Chest CT, axial plane, 135 kVp, kernel FC01. Slice 75/109 from the bottom of the scan; thickness 3.00 mm; image width 344 mm.
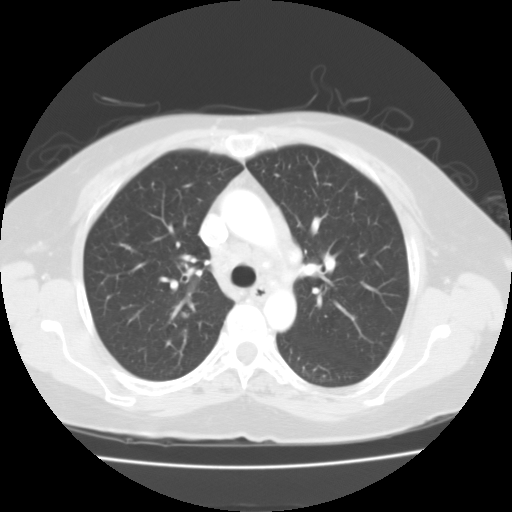
Pulmonary nodule, outlined by two of the four readers. Box on this slice left=181, top=312, right=189, bottom=318, the union of the readers' outlines on this slice; median longest diameter on this slice 4.6 mm (readers' outlines 3.8–5.4 mm). Ratings, median across the readers with their spread, for the whole nodule: texture 5/5 (solid) from both readers; margin 4.5/5 at the median of two readers, spread 4/5 to 5/5 (circumscribed); sphericity 4/5 at the median of two readers, spread 3/5 (ovoid) to 5/5 (round); calcification absent from both readers; internal structure soft tissue from both readers; subtlety 3/5 at the median of two readers, spread 2–4; median malignancy likelihood 2.5/5 (readers ranged 2–3). Scale key (1–5): texture non-solid→solid, margin indistinct→circumscribed, sphericity linear→round, subtlety extremely subtle→obvious, malignancy likelihood highly unlikely→highly suspicious of cancer. Box edges are in pixels from the top-left corner of the image.